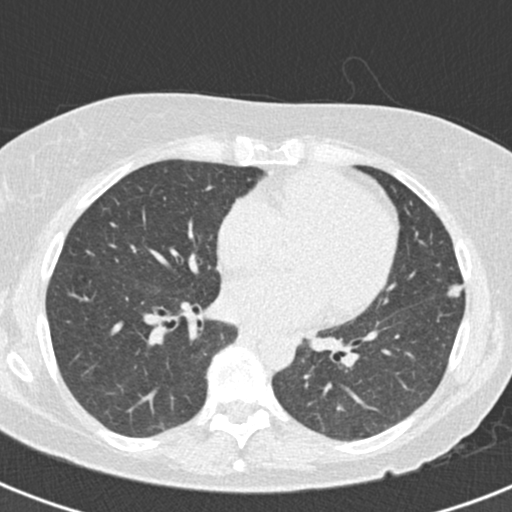
Chest CT, axial plane, 120 kVp, kernel B30f. Slice 81/166 from the bottom of the scan; thickness 2.00 mm; image width 290 mm.
Pulmonary nodule at left=446, top=283, right=466, bottom=298 (box = the union of the readers' outlines on this slice), outlined by all four readers; the four outlines give a longest diameter on this slice between 10.2 and 12.2 mm. Ratings across the readers, for the whole nodule: texture from 4/5 to 5/5 (solid) across the four readers; margin from 4/5 to 5/5 (circumscribed) across the four readers; sphericity from 4/5 to 5/5 (round) across the four readers; calcification absent, all four readers agreeing; internal structure soft tissue, all four readers agreeing; subtlety from 4/5 to 5/5 across the four readers; malignancy likelihood from 3/5 to 4/5 across the four readers. Scale key (1–5): texture non-solid→solid, margin indistinct→circumscribed, sphericity linear→round, subtlety extremely subtle→obvious, malignancy likelihood highly unlikely→highly suspicious of cancer. Box edges are in pixels from the top-left corner of the image.